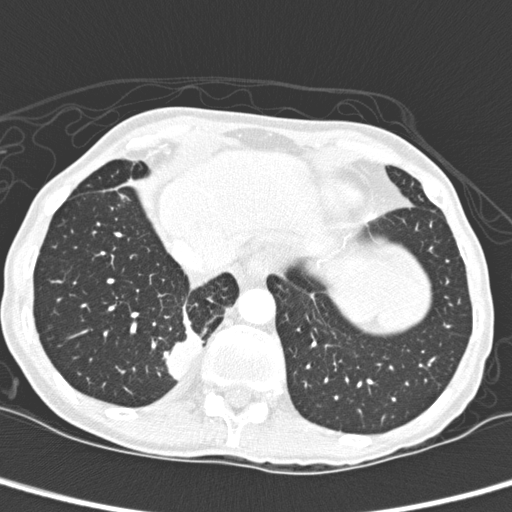
One axial slice (54 of 280, counting up from the lowest) of a chest CT acquired at 120 kVp with the D kernel; the image is 289 mm wide and the slice is 1.00 mm thick.
Pulmonary nodule at left=167, top=327, right=202, bottom=380 (box = the union of the readers' outlines on this slice), outlined by two of the four readers; longest diameter on this slice 30.5 mm on average over the two outlines (30.2–30.8 mm). The readers' prevailing ratings and who disagreed, for the whole nodule: texture 5/5 (solid), both readers agreeing; margin 4/5, both readers agreeing; sphericity 3/5 (ovoid) from both readers; calcification absent from both readers; internal structure soft tissue from both readers; subtlety 5/5, both readers agreeing; malignancy likelihood split among the readers: 2/5 (one), 3/5 (one). Scale key (1–5): texture non-solid→solid, margin indistinct→circumscribed, sphericity linear→round, subtlety extremely subtle→obvious, malignancy likelihood highly unlikely→highly suspicious of cancer. Box edges are in pixels from the top-left corner of the image.